Axial chest CT slice 150 of 238 (counted from the lowest slice); tube voltage 120 kVp, convolution kernel BONE; slices 1.25 mm thick, image width 360 mm.
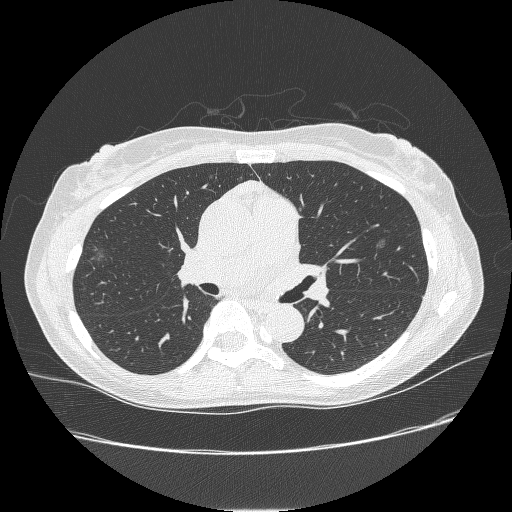
Two pulmonary nodules on this slice, listed from the image's left to its right. (1) Pulmonary nodule at left=96, top=248, right=107, bottom=260 (box = the one reader's outline on this slice), outlined by two of the four readers, one of them on this slice; longest diameter on this slice 8.6 mm. Ratings across the readers, for the whole nodule: texture 1/5 (non-solid) from both readers; margin 1/5 (indistinct) from both readers; sphericity from 3/5 (ovoid) to 4/5 across the two readers; calcification absent, both readers agreeing; internal structure soft tissue, both readers agreeing; subtlety 4/5 from both readers; malignancy likelihood 3–4/5 (the readers disagree). (2) Pulmonary nodule at left=375, top=238, right=386, bottom=250 (box = the union of the readers' outlines on this slice), outlined by three of the four readers; longest diameter on this slice 8.5–10.5 mm across the three outlines. Ratings across the readers, for the whole nodule: texture 1/5 (non-solid), all three readers agreeing; margin from 1/5 (indistinct) to 2/5 across the three readers; sphericity from 2/5 to 4/5 across the three readers; calcification absent, all three readers agreeing; internal structure soft tissue from all three readers; subtlety rated between 2 and 4 out of 5 by the three readers; malignancy likelihood rated between 3 and 4 out of 5 by the three readers. Scale key (1–5): texture non-solid→solid, margin indistinct→circumscribed, sphericity linear→round, subtlety extremely subtle→obvious, malignancy likelihood highly unlikely→highly suspicious of cancer. Box edges are in pixels from the top-left corner of the image.